One axial slice (103 of 192, counting up from the lowest) of a chest CT acquired at 120 kVp with the B30f kernel; the image is 340 mm wide and the slice is 2.00 mm thick.
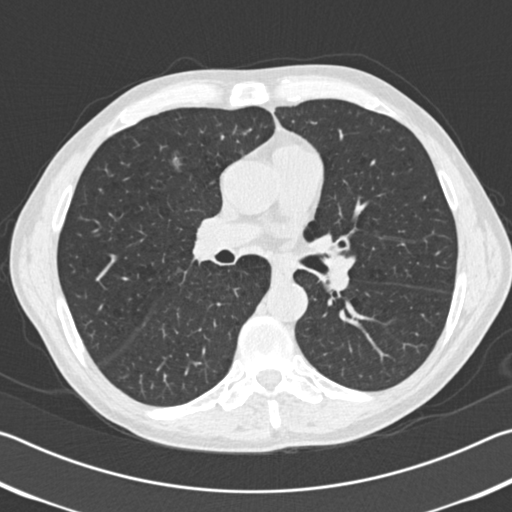
Pulmonary nodule at left=170, top=152, right=183, bottom=171 (box = that reader's outline on this slice), outlined by one of the four readers; longest diameter on this slice 12.9 mm. Ratings by that reader, for the whole nodule: texture 1/5 (non-solid); margin 2/5; sphericity 3/5 (ovoid); calcification absent; internal structure soft tissue; subtlety 2/5; malignancy likelihood 3/5. Scale key (1–5): texture non-solid→solid, margin indistinct→circumscribed, sphericity linear→round, subtlety extremely subtle→obvious, malignancy likelihood highly unlikely→highly suspicious of cancer. Box edges are in pixels from the top-left corner of the image.